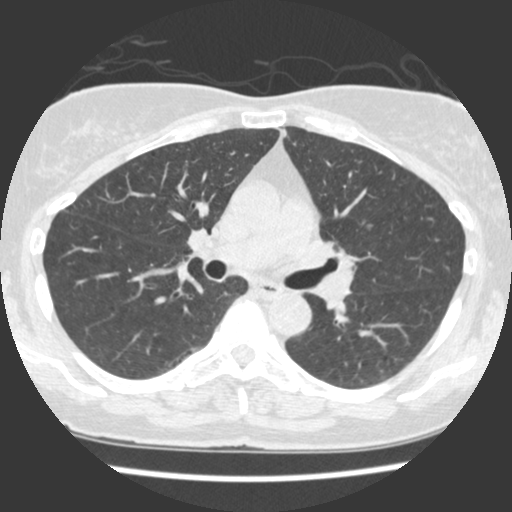
One axial slice (228 of 429, counting up from the lowest) of a chest CT acquired at 120 kVp with the STANDARD kernel; the image is 300 mm wide and the slice is 1.25 mm thick.
Two pulmonary nodules are outlined on this slice; from the image's left to its right: (1) Pulmonary nodule, outlined by one of the four readers. Box on this slice left=282, top=129, right=286, bottom=137, that reader's outline on this slice; longest diameter on this slice 5.0 mm. That reader's ratings, for the whole nodule: texture 5/5 (solid); margin 2/5; sphericity 2/5; calcification absent; internal structure soft tissue; subtlety 2/5; malignancy likelihood 1/5. (2) Pulmonary nodule at left=365, top=224, right=372, bottom=230 (box = the union of the readers' outlines on this slice), outlined by all four readers, two of them on this slice; longest diameter on this slice 3.4–4.7 mm across the two outlines. Ratings across the readers, for the whole nodule: texture 5/5 (solid) from all four readers; margin from 3/5 to 5/5 (circumscribed) across the four readers; sphericity 4/5, all four readers agreeing; calcification absent from all four readers; internal structure soft tissue from all four readers; subtlety from 3/5 to 4/5 across the four readers; malignancy likelihood rated between 1 and 3 out of 5 by the four readers. Scale key (1–5): texture non-solid→solid, margin indistinct→circumscribed, sphericity linear→round, subtlety extremely subtle→obvious, malignancy likelihood highly unlikely→highly suspicious of cancer. Box edges are in pixels from the top-left corner of the image.